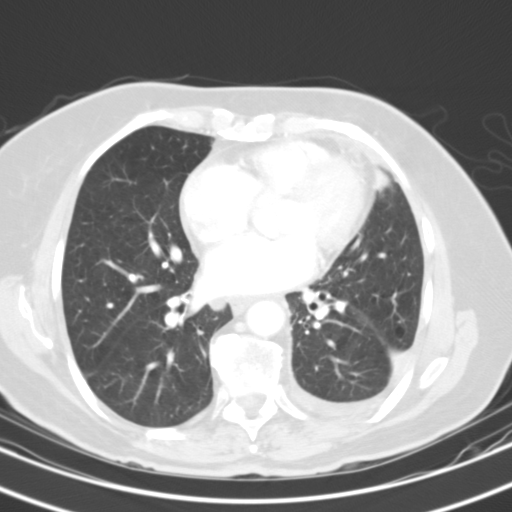
Chest CT, axial plane, 130 kVp, kernel B31s. Slice 63/121 from the bottom of the scan; thickness 3.00 mm; image width 314 mm.
Pulmonary nodule at left=376, top=168, right=389, bottom=191 (box = the one reader's outline on this slice), outlined by two of the four readers, one of them on this slice; longest diameter on this slice 14.3 mm. Ratings across the readers, for the whole nodule: texture 5/5 (solid), both readers agreeing; margin from 3/5 to 4/5 across the two readers; sphericity from 4/5 to 5/5 (round) across the two readers; calcification absent from both readers; internal structure soft tissue from both readers; subtlety rated between 3 and 5 out of 5 by the two readers; malignancy likelihood from 3/5 to 4/5 across the two readers. Scale key (1–5): texture non-solid→solid, margin indistinct→circumscribed, sphericity linear→round, subtlety extremely subtle→obvious, malignancy likelihood highly unlikely→highly suspicious of cancer. Box edges are in pixels from the top-left corner of the image.